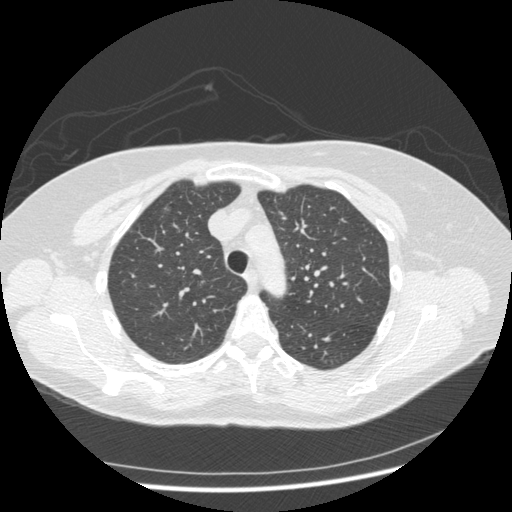
Axial slice 328 of 436 of a chest CT (slice 1 is the lowest), reconstructed with the STANDARD kernel at 120 kVp; 1.25 mm slice thickness and 360 mm image width.
Pulmonary nodule at left=160, top=202, right=172, bottom=215 (box = the union of the readers' outlines on this slice), outlined by all four readers; the four outlines give a longest diameter on this slice between 5.4 and 11.5 mm. Ratings across the readers, for the whole nodule: texture from 1/5 (non-solid) to 3/5 (part-solid) across the four readers; margin from 1/5 (indistinct) to 4/5 across the four readers; sphericity from 3/5 (ovoid) to 5/5 (round) across the four readers; calcification absent from all four readers; internal structure soft tissue, all four readers agreeing; subtlety rated between 1 and 3 out of 5 by the four readers; malignancy likelihood from 2/5 to 3/5 across the four readers. Scale key (1–5): texture non-solid→solid, margin indistinct→circumscribed, sphericity linear→round, subtlety extremely subtle→obvious, malignancy likelihood highly unlikely→highly suspicious of cancer. Box edges are in pixels from the top-left corner of the image.